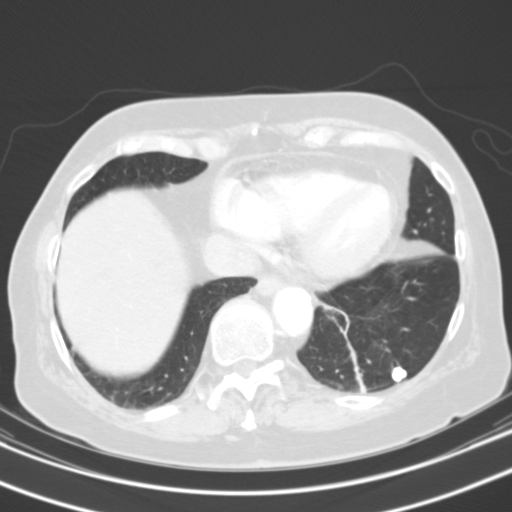
Axial slice 34 of 109 of a chest CT (slice 1 is the lowest), reconstructed with the B31s kernel at 130 kVp; 3.00 mm slice thickness and 322 mm image width.
Pulmonary nodule at left=391, top=365, right=408, bottom=382 (box = the union of the readers' outlines on this slice), outlined by all four readers; median longest diameter on this slice 10.6 mm (readers' outlines 10.2–11.7 mm). Median ratings and the readers' spread, for the whole nodule: texture 5/5 (solid) from all four readers; margin 5/5 (circumscribed), all four readers agreeing; median sphericity 5/5 (round) (readers ranged 4/5 to 5/5 (round)); calcification solid calcification, all four readers agreeing; internal structure soft tissue from all four readers; subtlety 5/5 from all four readers; malignancy likelihood 1/5 from all four readers. Scale key (1–5): texture non-solid→solid, margin indistinct→circumscribed, sphericity linear→round, subtlety extremely subtle→obvious, malignancy likelihood highly unlikely→highly suspicious of cancer. Box edges are in pixels from the top-left corner of the image.